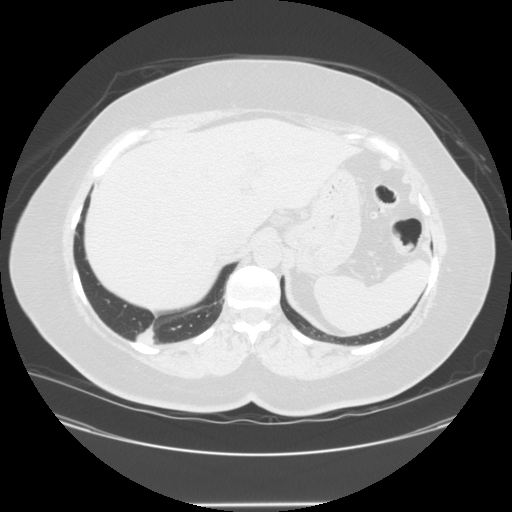
Axial chest CT slice 43 of 150 (counted from the lowest slice); tube voltage 120 kVp, convolution kernel STANDARD; slices 2.50 mm thick, image width 420 mm.
Pulmonary nodule at left=132, top=326, right=152, bottom=342 (box = the union of the readers' outlines on this slice), outlined by three of the four readers, two of them on this slice; longest diameter on this slice 15.8–16.7 mm across the two outlines. Ratings across the readers, for the whole nodule: texture 5/5 (solid), all three readers agreeing; margin from 2/5 to 4/5 across the three readers; sphericity from 3/5 (ovoid) to 5/5 (round) across the three readers; calcification absent, all three readers agreeing; internal structure soft tissue from all three readers; subtlety 5/5 from all three readers; malignancy likelihood 5/5, all three readers agreeing. Scale key (1–5): texture non-solid→solid, margin indistinct→circumscribed, sphericity linear→round, subtlety extremely subtle→obvious, malignancy likelihood highly unlikely→highly suspicious of cancer. Box edges are in pixels from the top-left corner of the image.